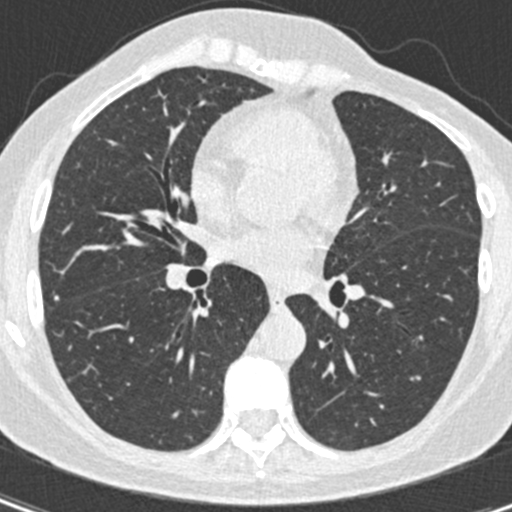
Axial slice 208 of 408 of a chest CT (slice 1 is the lowest), reconstructed with the B30f kernel at 120 kVp; 0.75 mm slice thickness and 272 mm image width.
Pulmonary nodule outlined by one of the four readers; box left=54, top=295, right=59, bottom=301 (that reader's outline on this slice); longest diameter on this slice 3.6 mm. That reader's ratings, for the whole nodule: texture 5/5 (solid); margin 5/5 (circumscribed); sphericity 5/5 (round); calcification absent; internal structure soft tissue; subtlety 5/5; malignancy likelihood 2/5. Scale key (1–5): texture non-solid→solid, margin indistinct→circumscribed, sphericity linear→round, subtlety extremely subtle→obvious, malignancy likelihood highly unlikely→highly suspicious of cancer. Box edges are in pixels from the top-left corner of the image.